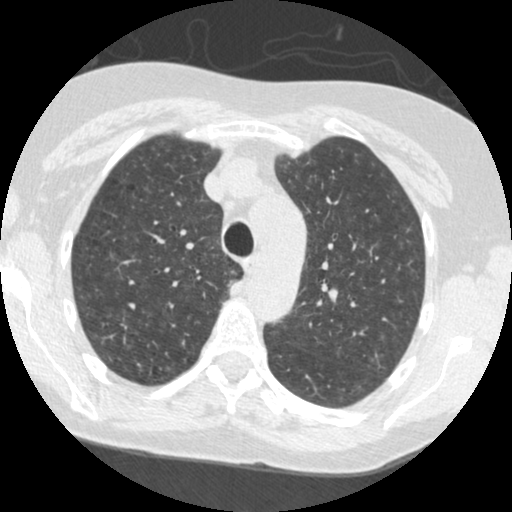
Axial chest CT slice 347 of 484 (counted from the lowest slice); tube voltage 120 kVp, convolution kernel STANDARD; slices 1.25 mm thick, image width 300 mm.
No nodule of 3 mm or larger was outlined by any of the four readers on this slice.